Axial slice 129 of 186 of a chest CT (slice 1 is the lowest), reconstructed with the B30f kernel at 120 kVp; 2.00 mm slice thickness and 300 mm image width.
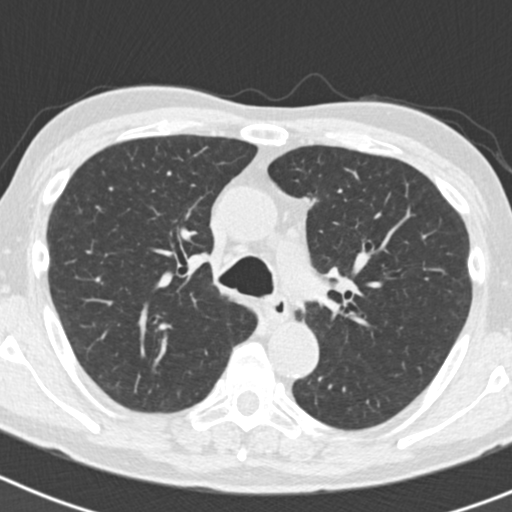
Pulmonary nodule outlined by two of the four readers; box left=301, top=195, right=318, bottom=210 (the union of the readers' outlines on this slice); longest diameter on this slice 9.6 mm on average over the two outlines (9.0–10.2 mm). The readers' prevailing ratings and who disagreed, for the whole nodule: texture split among the readers: 3/5 (part-solid) (one), 5/5 (solid) (one); margin split among the readers: 2/5 (one), 4/5 (one); sphericity 3/5 (ovoid), both readers agreeing; calcification absent from both readers; internal structure soft tissue, both readers agreeing; subtlety split among the readers: 3/5 (one), 4/5 (one); malignancy likelihood split among the readers: 3/5 (one), 4/5 (one). Scale key (1–5): texture non-solid→solid, margin indistinct→circumscribed, sphericity linear→round, subtlety extremely subtle→obvious, malignancy likelihood highly unlikely→highly suspicious of cancer. Box edges are in pixels from the top-left corner of the image.